One axial slice (306 of 458, counting up from the lowest) of a chest CT acquired at 120 kVp with the STANDARD kernel; the image is 320 mm wide and the slice is 1.25 mm thick.
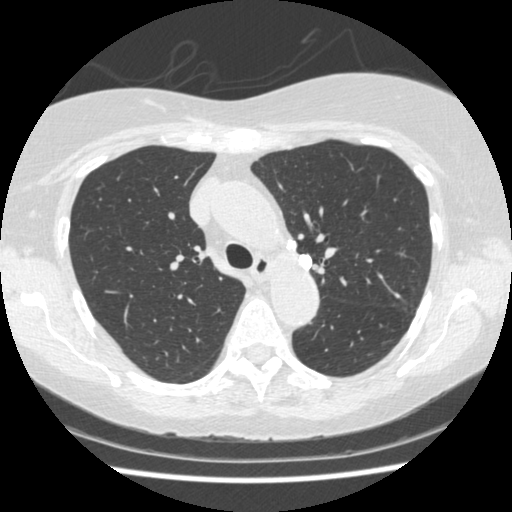
Three pulmonary nodules on this slice, listed from the image's left to its right. (1) Pulmonary nodule outlined by one of the four readers; box left=286, top=239, right=297, bottom=251 (that reader's outline on this slice); longest diameter on this slice 8.4 mm. Ratings by that reader, for the whole nodule: texture 5/5 (solid); margin 5/5 (circumscribed); sphericity 4/5; calcification solid calcification; internal structure soft tissue; subtlety 4/5; malignancy likelihood 1/5. (2) Pulmonary nodule outlined by one of the four readers; box left=299, top=254, right=313, bottom=271 (that reader's outline on this slice); longest diameter on this slice 11.5 mm. Ratings by that reader, for the whole nodule: texture 5/5 (solid); margin 5/5 (circumscribed); sphericity 5/5 (round); calcification solid calcification; internal structure soft tissue; subtlety 4/5; malignancy likelihood 1/5. (3) Pulmonary nodule outlined by all four readers; box left=394, top=293, right=400, bottom=298 (the union of the readers' outlines on this slice); longest diameter on this slice 3.1–4.9 mm across the four outlines. Ratings across the readers, for the whole nodule: texture from 4/5 to 5/5 (solid) across the four readers; margin from 4/5 to 5/5 (circumscribed) across the four readers; sphericity from 3/5 (ovoid) to 4/5 across the four readers; calcification: solid calcification (two), central calcification (one), absent (one); internal structure soft tissue from all four readers; subtlety rated between 4 and 5 out of 5 by the four readers; malignancy likelihood 1–3/5 (the readers disagree). Scale key (1–5): texture non-solid→solid, margin indistinct→circumscribed, sphericity linear→round, subtlety extremely subtle→obvious, malignancy likelihood highly unlikely→highly suspicious of cancer. Box edges are in pixels from the top-left corner of the image.